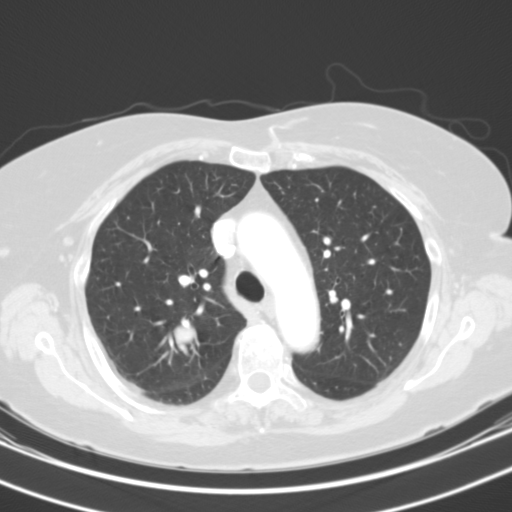
Chest CT, axial plane, 130 kVp, kernel B31s. Slice 77/109 from the bottom of the scan; thickness 3.00 mm; image width 322 mm.
Pulmonary nodule at left=174, top=319, right=196, bottom=353 (box = the union of the readers' outlines on this slice), outlined by all four readers; median longest diameter on this slice 13.9 mm (readers' outlines 13.1–21.5 mm). Median ratings and the readers' spread, for the whole nodule: texture 5/5 (solid) from all four readers; margin 4.5/5 at the median of four readers, spread 4/5 to 5/5 (circumscribed); sphericity 4/5 at the median of four readers, spread 4/5 to 5/5 (round); calcification absent from all four readers; internal structure soft tissue, all four readers agreeing; subtlety 5/5, all four readers agreeing; median malignancy likelihood 4.5/5 (readers ranged 3–5). Scale key (1–5): texture non-solid→solid, margin indistinct→circumscribed, sphericity linear→round, subtlety extremely subtle→obvious, malignancy likelihood highly unlikely→highly suspicious of cancer. Box edges are in pixels from the top-left corner of the image.